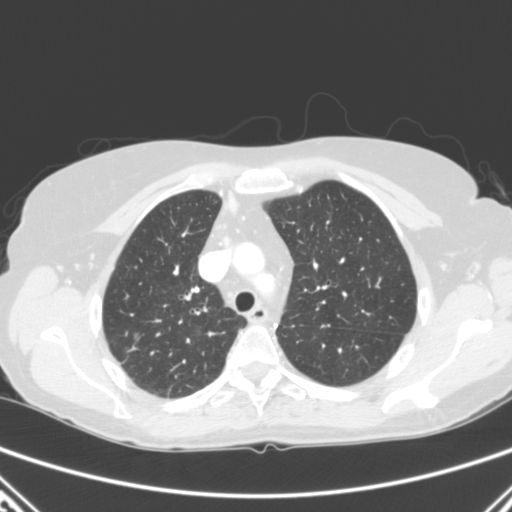
Axial slice 206 of 280 of a chest CT (slice 1 is the lowest), reconstructed with the B kernel at 120 kVp; 2.00 mm slice thickness and 346 mm image width.
Pulmonary nodule at left=129, top=347, right=138, bottom=353 (box = the one reader's outline on this slice), outlined three times (the source holds two more outlines, not used), one of them on this slice; longest diameter on this slice 6.4 mm. Median ratings and the readers' spread, for the whole nodule: median texture 5/5 (solid) (readers ranged 4/5 to 5/5 (solid)); margin 3/5 at the median of three readers, spread 3/5 to 4/5; median sphericity 3/5 (ovoid) (readers ranged 2/5 to 5/5 (round)); calcification absent, all three readers agreeing; internal structure soft tissue from all three readers; subtlety 5/5 from all three readers; median malignancy likelihood 5/5 (readers ranged 4–5). Scale key (1–5): texture non-solid→solid, margin indistinct→circumscribed, sphericity linear→round, subtlety extremely subtle→obvious, malignancy likelihood highly unlikely→highly suspicious of cancer. Box edges are in pixels from the top-left corner of the image.